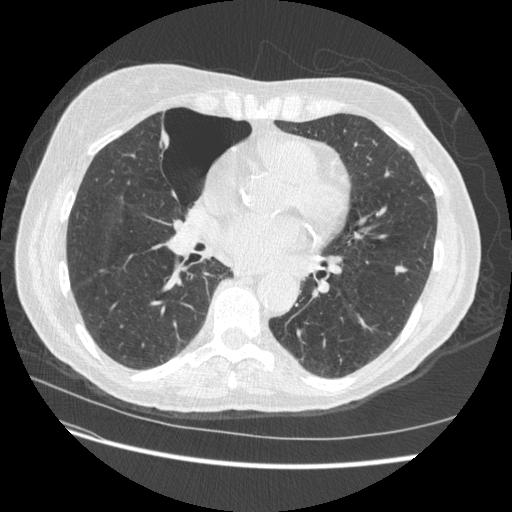
Slice 233/509 of a chest CT, counting up from the lowest; image width 360 mm, slice thickness 1.25 mm. Pulmonary nodule outlined by three of the four readers; box left=395, top=265, right=408, bottom=276 (the union of the readers' outlines on this slice); median longest diameter on this slice 9.2 mm (readers' outlines 7.6–9.8 mm). Ratings, median across the readers with their spread, for the whole nodule: median texture 5/5 (solid) (readers ranged 4/5 to 5/5 (solid)); margin 4/5 at the median of three readers, spread 3/5 to 5/5 (circumscribed); sphericity 3/5 (ovoid) at the median of three readers, spread 2/5 to 4/5; calcification absent, all three readers agreeing; internal structure soft tissue, all three readers agreeing; subtlety 4/5 from all three readers; malignancy likelihood 3/5 at the median of three readers, spread 2–4. Scale key (1–5): texture non-solid→solid, margin indistinct→circumscribed, sphericity linear→round, subtlety extremely subtle→obvious, malignancy likelihood highly unlikely→highly suspicious of cancer. Box edges are in pixels from the top-left corner of the image.
Acquired at 120 kVp and reconstructed with the STANDARD kernel.